Chest CT, axial plane, 120 kVp, kernel B31f. Slice 42/107 from the bottom of the scan; thickness 3.00 mm; image width 300 mm.
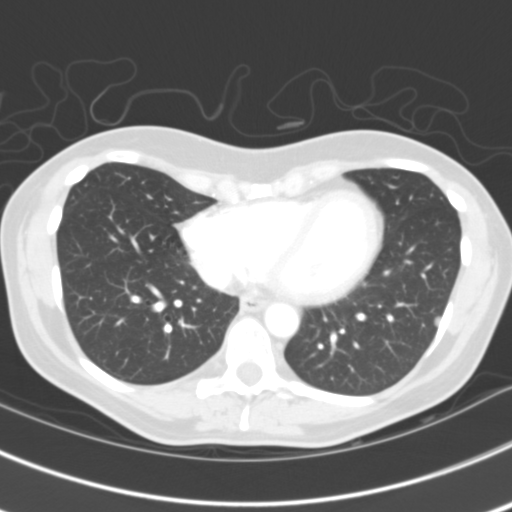
Pulmonary nodule outlined by all four readers; box left=433, top=316, right=441, bottom=327 (the union of the readers' outlines on this slice); longest diameter on this slice 6.6 mm on average over the four outlines (6.3–7.1 mm). Ratings, by the readers' most common answer with dissent counted, for the whole nodule: texture 5/5 (solid) by two of four readers; the rest gave 2/5 (one), 4/5 (one); margin split among the readers: 4/5 (two), 5/5 (circumscribed) (two); sphericity 3/5 (ovoid) by three of four readers; the rest gave 4/5 (one); calcification absent, all four readers agreeing; internal structure soft tissue, all four readers agreeing; subtlety 4/5 by two of four readers; the rest gave 2/5 (one), 5/5 (one); malignancy likelihood 3/5 by three of four readers; the rest gave 2/5 (one). Scale key (1–5): texture non-solid→solid, margin indistinct→circumscribed, sphericity linear→round, subtlety extremely subtle→obvious, malignancy likelihood highly unlikely→highly suspicious of cancer. Box edges are in pixels from the top-left corner of the image.